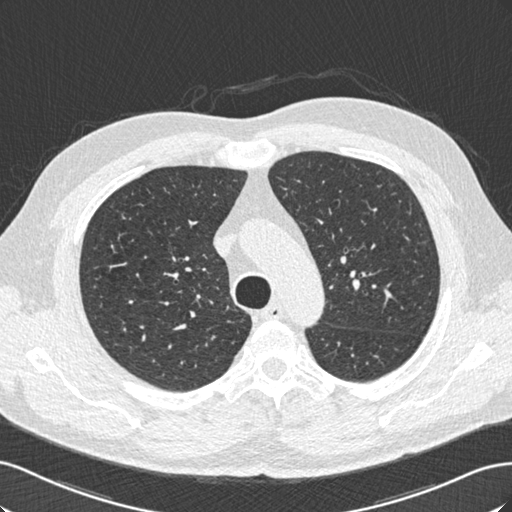
Slice 422/529 of a chest CT, counting up from the lowest; image width 360 mm, slice thickness 0.75 mm. No nodule of 3 mm or larger was outlined by any of the four readers on this slice.
Acquired at 120 kVp and reconstructed with the B30f kernel.